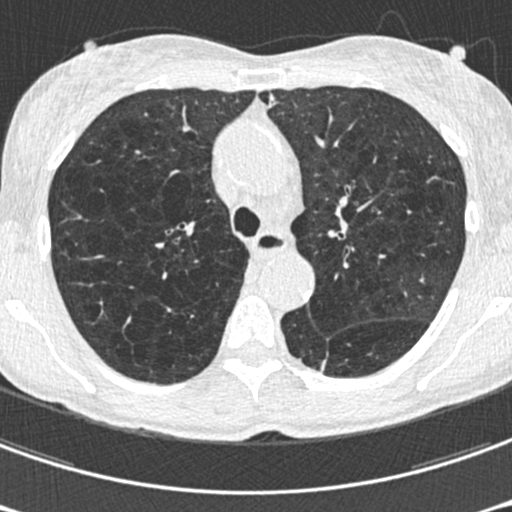
Axial slice 438 of 633 of a chest CT (slice 1 is the lowest), reconstructed with the B30f kernel at 120 kVp; 0.60 mm slice thickness and 277 mm image width.
Pulmonary nodule, outlined by one of the four readers. Box on this slice left=322, top=361, right=325, bottom=370, that reader's outline on this slice; longest diameter on this slice 5.1 mm. Ratings by that reader, for the whole nodule: texture 5/5 (solid); margin 1/5 (indistinct); sphericity 2/5; calcification absent; internal structure soft tissue; subtlety 4/5; malignancy likelihood 3/5. Scale key (1–5): texture non-solid→solid, margin indistinct→circumscribed, sphericity linear→round, subtlety extremely subtle→obvious, malignancy likelihood highly unlikely→highly suspicious of cancer. Box edges are in pixels from the top-left corner of the image.